One axial slice (98 of 122, counting up from the lowest) of a chest CT acquired at 140 kVp with the BONE kernel; the image is 340 mm wide and the slice is 2.50 mm thick.
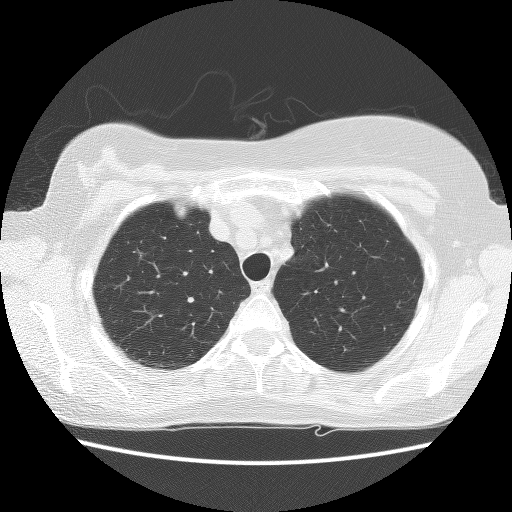
Pulmonary nodule, outlined by one of the four readers. Box on this slice left=138, top=252, right=144, bottom=258, that reader's outline on this slice; longest diameter on this slice 4.5 mm. Ratings by that reader, for the whole nodule: texture 3/5 (part-solid); margin 2/5; sphericity 3/5 (ovoid); calcification absent; internal structure soft tissue; subtlety 4/5; malignancy likelihood 3/5. Scale key (1–5): texture non-solid→solid, margin indistinct→circumscribed, sphericity linear→round, subtlety extremely subtle→obvious, malignancy likelihood highly unlikely→highly suspicious of cancer. Box edges are in pixels from the top-left corner of the image.